Axial chest CT slice 32 of 111 (counted from the lowest slice); tube voltage 135 kVp, convolution kernel FC01; slices 3.00 mm thick, image width 366 mm.
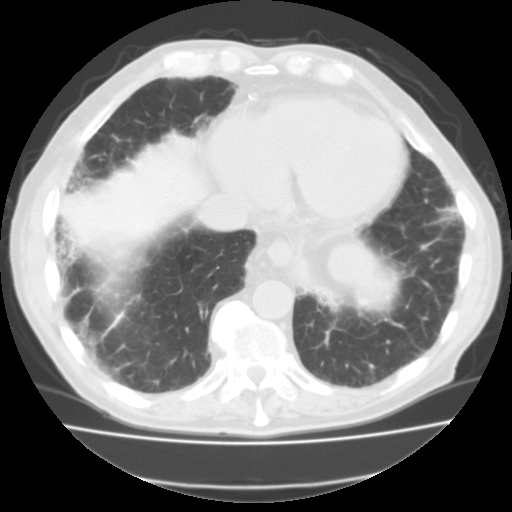
Pulmonary nodule, outlined by all four readers, two of them on this slice. Box on this slice left=436, top=202, right=460, bottom=224, the union of the readers' outlines on this slice; longest diameter on this slice 15.7 mm on average over the two outlines (13.7–17.7 mm). Ratings, by the readers' most common answer with dissent counted, for the whole nodule: texture 5/5 (solid) from all four readers; most readers (three of four) put margin at 5/5 (circumscribed), others 4/5 (one); sphericity 3/5 (ovoid) by two of four readers; the rest gave 4/5 (one), 5/5 (round) (one); calcification absent, all four readers agreeing; internal structure soft tissue, all four readers agreeing; subtlety 5/5, all four readers agreeing; malignancy likelihood split among the readers: 2/5 (one), 3/5 (one), 4/5 (one), 5/5 (one). Scale key (1–5): texture non-solid→solid, margin indistinct→circumscribed, sphericity linear→round, subtlety extremely subtle→obvious, malignancy likelihood highly unlikely→highly suspicious of cancer. Box edges are in pixels from the top-left corner of the image.